One axial slice (170 of 202, counting up from the lowest) of a chest CT acquired at 120 kVp with the B30f kernel; the image is 290 mm wide and the slice is 2.00 mm thick.
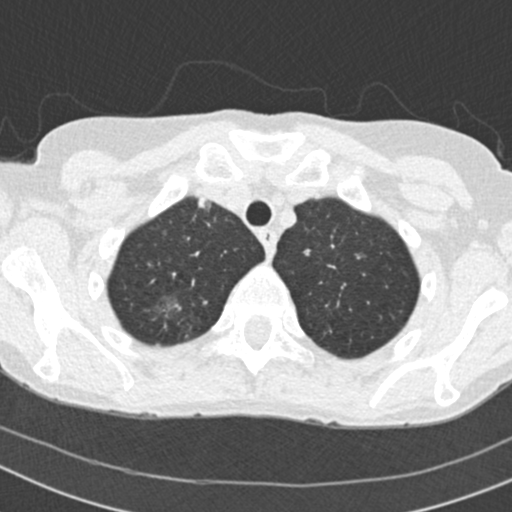
Pulmonary nodule outlined by all four readers, three of them on this slice; box left=154, top=296, right=180, bottom=318 (the union of the readers' outlines on this slice); longest diameter on this slice 9.9–13.9 mm across the three outlines. Ratings across the readers, for the whole nodule: texture from 3/5 (part-solid) to 5/5 (solid) across the four readers; margin from 1/5 (indistinct) to 3/5 across the four readers; sphericity from 3/5 (ovoid) to 4/5 across the four readers; calcification absent from all four readers; internal structure soft tissue from all four readers; subtlety 3–4/5 (the readers disagree); malignancy likelihood 3–5/5 (the readers disagree). Scale key (1–5): texture non-solid→solid, margin indistinct→circumscribed, sphericity linear→round, subtlety extremely subtle→obvious, malignancy likelihood highly unlikely→highly suspicious of cancer. Box edges are in pixels from the top-left corner of the image.